One axial slice (39 of 421, counting up from the lowest) of a chest CT acquired at 120 kVp with the STANDARD kernel; the image is 360 mm wide and the slice is 1.25 mm thick.
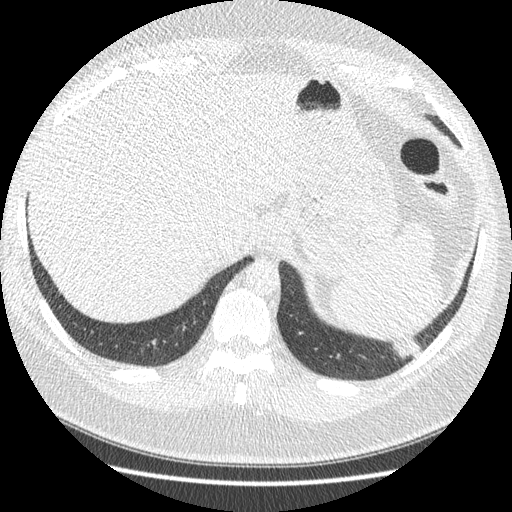
Pulmonary nodule, outlined four times (the source holds four more outlines, not used). Box on this slice left=392, top=336, right=423, bottom=359, the union of the readers' outlines on this slice; longest diameter on this slice 19.8–21.8 mm across the four outlines. The readers' ratings, as ranges where they differ, for the whole nodule: texture from 4/5 to 5/5 (solid) across the four readers; margin from 3/5 to 4/5 across the four readers; sphericity from 2/5 to 4/5 across the four readers; calcification absent from all four readers; internal structure soft tissue, all four readers agreeing; subtlety rated between 4 and 5 out of 5 by the four readers; malignancy likelihood from 2/5 to 5/5 across the four readers. Scale key (1–5): texture non-solid→solid, margin indistinct→circumscribed, sphericity linear→round, subtlety extremely subtle→obvious, malignancy likelihood highly unlikely→highly suspicious of cancer. Box edges are in pixels from the top-left corner of the image.